Chest CT, axial plane, 120 kVp, kernel B30f. Slice 529/672 from the bottom of the scan; thickness 0.60 mm; image width 311 mm.
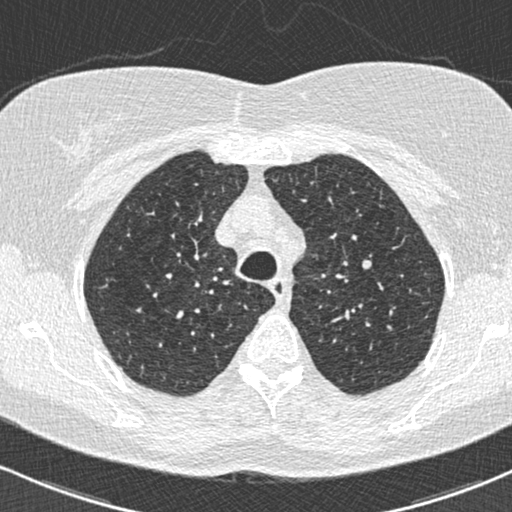
Pulmonary nodule, outlined by all four readers. Box on this slice left=362, top=260, right=372, bottom=269, the union of the readers' outlines on this slice; longest diameter on this slice 6.8 mm on average over the four outlines (6.8–6.9 mm). Ratings, by the readers' most common answer with dissent counted, for the whole nodule: texture 5/5 (solid) from all four readers; margin 5/5 (circumscribed) by three of four readers; the rest gave 4/5 (one); sphericity 5/5 (round) by three of four readers; the rest gave 3/5 (ovoid) (one); calcification absent, all four readers agreeing; internal structure soft tissue, all four readers agreeing; subtlety 4/5 by two of four readers; the rest gave 1/5 (one), 5/5 (one); malignancy likelihood 3/5 by three of four readers; the rest gave 2/5 (one). Scale key (1–5): texture non-solid→solid, margin indistinct→circumscribed, sphericity linear→round, subtlety extremely subtle→obvious, malignancy likelihood highly unlikely→highly suspicious of cancer. Box edges are in pixels from the top-left corner of the image.